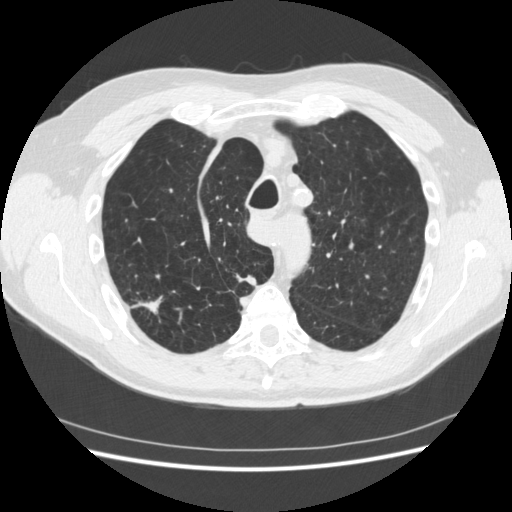
This is axial slice 347 of 481 (slice 1 is the lowest) of a chest CT; the image is 360 mm wide and the slice is 1.25 mm thick. Two pulmonary nodules are outlined on this slice; from the image's left to its right: (1) Pulmonary nodule at left=130, top=294, right=165, bottom=316 (box = the union of the readers' outlines on this slice), outlined by all four readers; longest diameter on this slice 12.0–26.0 mm across the four outlines. Ratings across the readers, for the whole nodule: texture from 4/5 to 5/5 (solid) across the four readers; margin from 1/5 (indistinct) to 4/5 across the four readers; sphericity from 2/5 to 5/5 (round) across the four readers; calcification absent from all four readers; internal structure soft tissue, all four readers agreeing; subtlety 5/5, all four readers agreeing; malignancy likelihood 4–5/5 (the readers disagree). (2) Pulmonary nodule, outlined by three of the four readers. Box on this slice left=236, top=274, right=257, bottom=287, the union of the readers' outlines on this slice; longest diameter on this slice 11.0 mm on average over the three outlines (7.5–15.8 mm). Ratings, by the readers' most common answer with dissent counted, for the whole nodule: texture 5/5 (solid) from all three readers; margin 4/5 by two of three readers; the rest gave 1/5 (indistinct) (one); sphericity 3/5 (ovoid) by two of three readers; the rest gave 2/5 (one); calcification absent, all three readers agreeing; internal structure soft tissue from all three readers; most readers (two of three) put subtlety at 5/5, others 4/5 (one); most readers (two of three) put malignancy likelihood at 5/5, others 3/5 (one). Scale key (1–5): texture non-solid→solid, margin indistinct→circumscribed, sphericity linear→round, subtlety extremely subtle→obvious, malignancy likelihood highly unlikely→highly suspicious of cancer. Box edges are in pixels from the top-left corner of the image.
Acquired at 120 kVp and reconstructed with the STANDARD kernel.